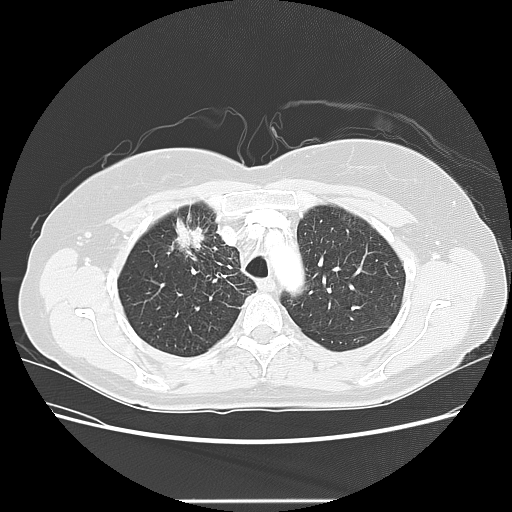
Slice 106/130 of a chest CT, counting up from the lowest; image width 360 mm, slice thickness 2.50 mm. Pulmonary nodule outlined by three of the four readers; box left=170, top=213, right=205, bottom=253 (the union of the readers' outlines on this slice); median longest diameter on this slice 25.2 mm (readers' outlines 25.2–28.7 mm). Ratings, median across the readers with their spread, for the whole nodule: texture 5/5 (solid) at the median of three readers, spread 4/5 to 5/5 (solid); margin 4/5 at the median of three readers, spread 3/5 to 5/5 (circumscribed); sphericity 4/5 at the median of three readers, spread 3/5 (ovoid) to 5/5 (round); calcification absent, all three readers agreeing; internal structure soft tissue, all three readers agreeing; subtlety 5/5 from all three readers; median malignancy likelihood 5/5 (readers ranged 4–5). Scale key (1–5): texture non-solid→solid, margin indistinct→circumscribed, sphericity linear→round, subtlety extremely subtle→obvious, malignancy likelihood highly unlikely→highly suspicious of cancer. Box edges are in pixels from the top-left corner of the image.
Scan settings: 120 kVp, LUNG reconstruction kernel.